Chest CT, axial plane, 120 kVp, kernel D. Slice 229/290 from the bottom of the scan; thickness 2.00 mm; image width 332 mm.
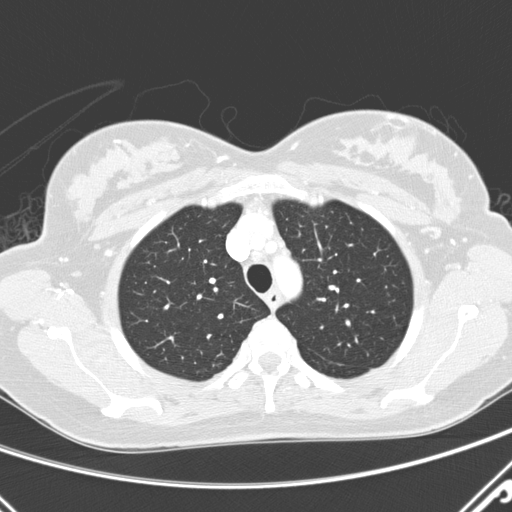
No nodule 3 mm or larger was outlined here by any reader.